Axial slice 64 of 114 of a chest CT (slice 1 is the lowest), reconstructed with the B31f kernel at 120 kVp; 3.00 mm slice thickness and 353 mm image width.
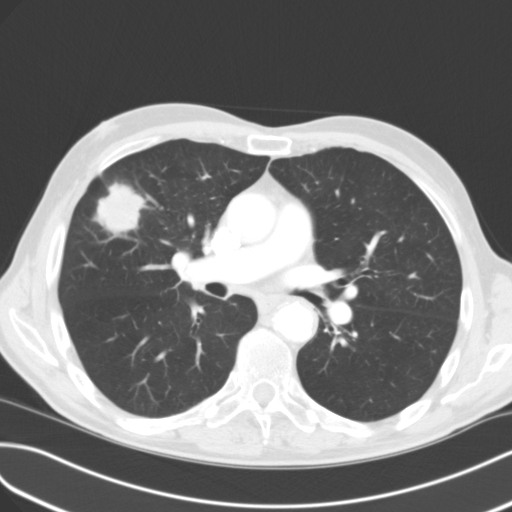
Pulmonary nodule, outlined by all four readers. Box on this slice left=92, top=180, right=149, bottom=238, the union of the readers' outlines on this slice; longest diameter on this slice 38.9 mm on average over the four outlines (37.0–41.0 mm). The readers' prevailing ratings and who disagreed, for the whole nodule: texture split among the readers: 4/5 (two), 5/5 (solid) (two); margin 4/5 by two of four readers; the rest gave 3/5 (one), 5/5 (circumscribed) (one); sphericity split among the readers: 3/5 (ovoid) (two), 4/5 (two); calcification absent from all four readers; internal structure soft tissue from all four readers; subtlety 5/5, all four readers agreeing; malignancy likelihood 4/5 by two of four readers; the rest gave 3/5 (one), 5/5 (one). Scale key (1–5): texture non-solid→solid, margin indistinct→circumscribed, sphericity linear→round, subtlety extremely subtle→obvious, malignancy likelihood highly unlikely→highly suspicious of cancer. Box edges are in pixels from the top-left corner of the image.